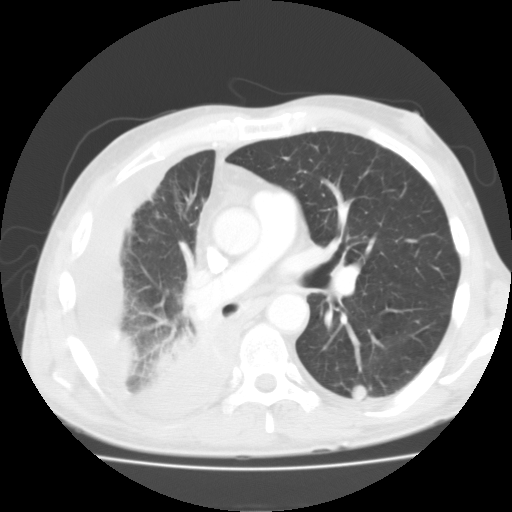
Axial slice 68 of 118 of a chest CT (slice 1 is the lowest), reconstructed with the FC01 kernel at 135 kVp; 3.00 mm slice thickness and 361 mm image width.
Pulmonary nodule outlined by all four readers; box left=351, top=384, right=368, bottom=401 (the union of the readers' outlines on this slice); median longest diameter on this slice 11.9 mm (readers' outlines 10.8–13.1 mm). Median ratings and the readers' spread, for the whole nodule: median texture 5/5 (solid) (readers ranged 4/5 to 5/5 (solid)); margin 5/5 (circumscribed) at the median of four readers, spread 3/5 to 5/5 (circumscribed); sphericity 5/5 (round), all four readers agreeing; calcification absent, all four readers agreeing; internal structure soft tissue, all four readers agreeing; subtlety 4.5/5 at the median of four readers, spread 4–5; malignancy likelihood 3/5 at the median of four readers, spread 3–5. Scale key (1–5): texture non-solid→solid, margin indistinct→circumscribed, sphericity linear→round, subtlety extremely subtle→obvious, malignancy likelihood highly unlikely→highly suspicious of cancer. Box edges are in pixels from the top-left corner of the image.